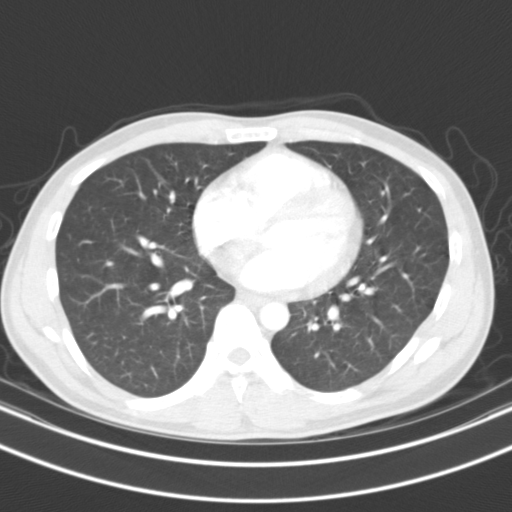
This is axial slice 47 of 104 (slice 1 is the lowest) of a chest CT; the image is 326 mm wide and the slice is 3.00 mm thick. The readers outlined no nodule of 3 mm or more on this slice.
Acquired at 130 kVp and reconstructed with the B31s kernel.